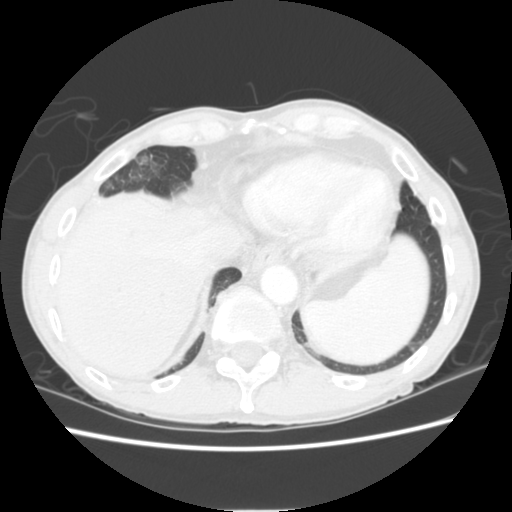
Axial chest CT slice 45 of 255 (counted from the lowest slice); 2.50 mm thick, image width 340 mm. Pulmonary nodule at left=140, top=157, right=148, bottom=165 (box = the one reader's outline on this slice), outlined by all four readers, one of them on this slice; longest diameter on this slice 5.7 mm. The readers' ratings, as ranges where they differ, for the whole nodule: texture 5/5 (solid), all four readers agreeing; margin from 4/5 to 5/5 (circumscribed) across the four readers; sphericity from 3/5 (ovoid) to 5/5 (round) across the four readers; calcification absent from all four readers; internal structure soft tissue, all four readers agreeing; subtlety 5/5, all four readers agreeing; malignancy likelihood 3–5/5 (the readers disagree). Scale key (1–5): texture non-solid→solid, margin indistinct→circumscribed, sphericity linear→round, subtlety extremely subtle→obvious, malignancy likelihood highly unlikely→highly suspicious of cancer. Box edges are in pixels from the top-left corner of the image.
Acquired at 120 kVp and reconstructed with the STANDARD kernel.